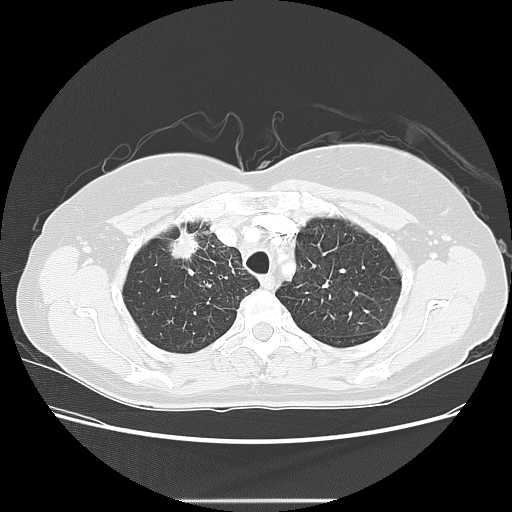
Axial chest CT slice 109 of 130 (counted from the lowest slice); tube voltage 120 kVp, convolution kernel LUNG; slices 2.50 mm thick, image width 360 mm.
Pulmonary nodule at left=168, top=227, right=200, bottom=260 (box = the union of the readers' outlines on this slice), outlined by three of the four readers; median longest diameter on this slice 21.5 mm (readers' outlines 20.1–25.9 mm). Ratings, median across the readers with their spread, for the whole nodule: texture 5/5 (solid) at the median of three readers, spread 4/5 to 5/5 (solid); median margin 4/5 (readers ranged 3/5 to 5/5 (circumscribed)); median sphericity 4/5 (readers ranged 3/5 (ovoid) to 5/5 (round)); calcification absent from all three readers; internal structure soft tissue from all three readers; subtlety 5/5 from all three readers; median malignancy likelihood 5/5 (readers ranged 4–5). Scale key (1–5): texture non-solid→solid, margin indistinct→circumscribed, sphericity linear→round, subtlety extremely subtle→obvious, malignancy likelihood highly unlikely→highly suspicious of cancer. Box edges are in pixels from the top-left corner of the image.